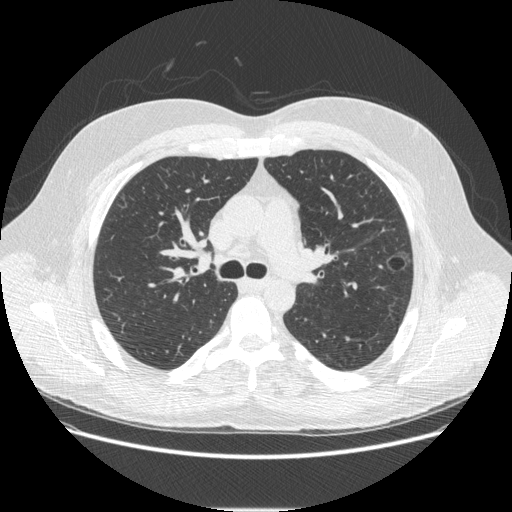
Axial chest CT slice 313 of 497 (counted from the lowest slice); tube voltage 120 kVp, convolution kernel STANDARD; slices 1.25 mm thick, image width 390 mm.
Pulmonary nodule outlined by all four readers; box left=385, top=251, right=411, bottom=274 (the union of the readers' outlines on this slice); longest diameter on this slice 20.4 mm on average over the four outlines (19.7–21.0 mm). The readers' prevailing ratings and who disagreed, for the whole nodule: most readers (three of four) put texture at 1/5 (non-solid), others 3/5 (part-solid) (one); margin 3/5 by two of four readers; the rest gave 2/5 (one), 4/5 (one); sphericity 5/5 (round) by two of four readers; the rest gave 3/5 (ovoid) (one), 4/5 (one); calcification absent, all four readers agreeing; internal structure split among the readers: air (two), soft tissue (two); subtlety 4/5 by two of four readers; the rest gave 1/5 (one), 5/5 (one); malignancy likelihood split among the readers: 1/5 (one), 2/5 (one), 4/5 (one), 5/5 (one). Scale key (1–5): texture non-solid→solid, margin indistinct→circumscribed, sphericity linear→round, subtlety extremely subtle→obvious, malignancy likelihood highly unlikely→highly suspicious of cancer. Box edges are in pixels from the top-left corner of the image.